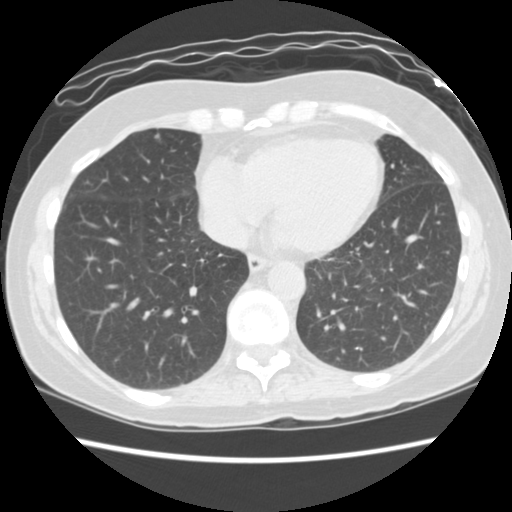
One axial slice (46 of 156, counting up from the lowest) of a chest CT acquired at 120 kVp with the STANDARD kernel; the image is 330 mm wide and the slice is 2.50 mm thick.
Pulmonary nodule outlined by three of the four readers; box left=154, top=133, right=160, bottom=139 (the union of the readers' outlines on this slice); median longest diameter on this slice 4.3 mm (readers' outlines 3.8–4.6 mm). Ratings, median across the readers with their spread, for the whole nodule: texture 5/5 (solid), all three readers agreeing; median margin 4/5 (readers ranged 2/5 to 5/5 (circumscribed)); median sphericity 3/5 (ovoid) (readers ranged 2/5 to 4/5); calcification absent, all three readers agreeing; internal structure soft tissue, all three readers agreeing; subtlety 3/5 at the median of three readers, spread 3–5; malignancy likelihood 2/5 at the median of three readers, spread 2–3. Scale key (1–5): texture non-solid→solid, margin indistinct→circumscribed, sphericity linear→round, subtlety extremely subtle→obvious, malignancy likelihood highly unlikely→highly suspicious of cancer. Box edges are in pixels from the top-left corner of the image.